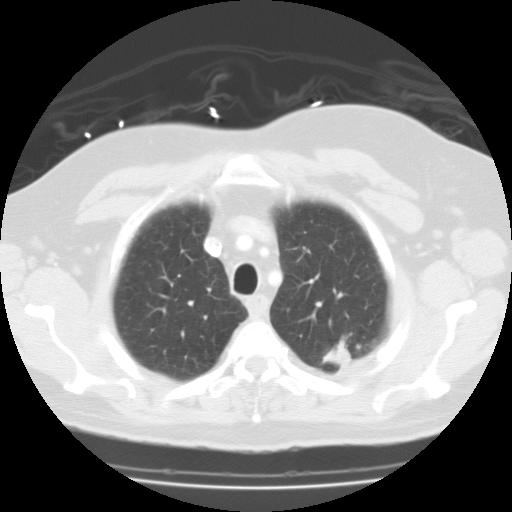
Slice 91/115 of a chest CT, counting up from the lowest; image width 373 mm, slice thickness 3.00 mm. Pulmonary nodule, outlined by one of the four readers. Box on this slice left=321, top=335, right=353, bottom=369, that reader's outline on this slice; longest diameter on this slice 27.9 mm. That reader's ratings, for the whole nodule: texture 5/5 (solid); margin 3/5; sphericity 2/5; calcification absent; internal structure fluid; subtlety 5/5; malignancy likelihood 3/5. Scale key (1–5): texture non-solid→solid, margin indistinct→circumscribed, sphericity linear→round, subtlety extremely subtle→obvious, malignancy likelihood highly unlikely→highly suspicious of cancer. Box edges are in pixels from the top-left corner of the image.
Acquired at 135 kVp and reconstructed with the FC01 kernel.